Axial chest CT slice 301 of 529 (counted from the lowest slice); tube voltage 120 kVp, convolution kernel B30f; slices 0.75 mm thick, image width 360 mm.
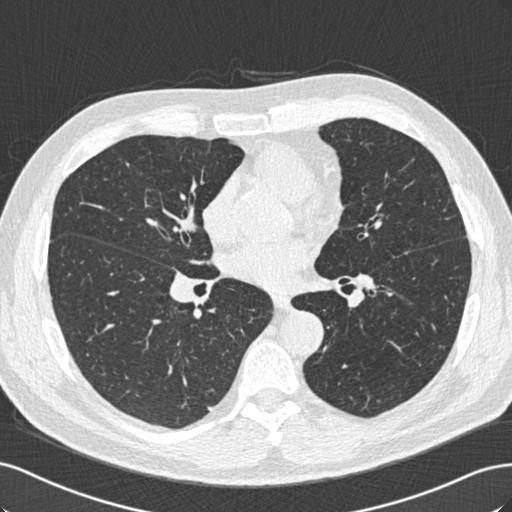
Pulmonary nodule outlined by all four readers; box left=207, top=407, right=213, bottom=411 (the union of the readers' outlines on this slice); median longest diameter on this slice 3.6 mm (readers' outlines 3.0–5.1 mm). Median ratings and the readers' spread, for the whole nodule: texture 5/5 (solid) from all four readers; median margin 5/5 (circumscribed) (readers ranged 4/5 to 5/5 (circumscribed)); sphericity 4.5/5 at the median of four readers, spread 3/5 (ovoid) to 5/5 (round); calcification absent, all four readers agreeing; internal structure soft tissue, all four readers agreeing; median subtlety 4.5/5 (readers ranged 3–5); median malignancy likelihood 3/5 (readers ranged 2–5). Scale key (1–5): texture non-solid→solid, margin indistinct→circumscribed, sphericity linear→round, subtlety extremely subtle→obvious, malignancy likelihood highly unlikely→highly suspicious of cancer. Box edges are in pixels from the top-left corner of the image.